One axial slice (195 of 225, counting up from the lowest) of a chest CT acquired at 120 kVp with the STANDARD kernel; the image is 424 mm wide and the slice is 1.25 mm thick.
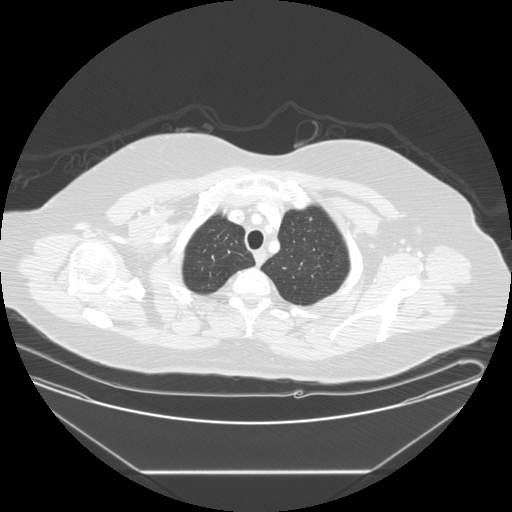
Pulmonary nodule outlined by all four readers; box left=309, top=216, right=313, bottom=221 (the union of the readers' outlines on this slice); longest diameter on this slice 4.2 mm on average over the four outlines (4.1–4.5 mm). Ratings, by the readers' most common answer with dissent counted, for the whole nodule: texture 5/5 (solid), all four readers agreeing; margin split among the readers: 4/5 (two), 5/5 (circumscribed) (two); sphericity 4/5 by three of four readers; the rest gave 5/5 (round) (one); calcification absent, all four readers agreeing; internal structure soft tissue from all four readers; subtlety split among the readers: 2/5 (one), 3/5 (one), 4/5 (one), 5/5 (one); most readers (three of four) put malignancy likelihood at 3/5, others 2/5 (one). Scale key (1–5): texture non-solid→solid, margin indistinct→circumscribed, sphericity linear→round, subtlety extremely subtle→obvious, malignancy likelihood highly unlikely→highly suspicious of cancer. Box edges are in pixels from the top-left corner of the image.